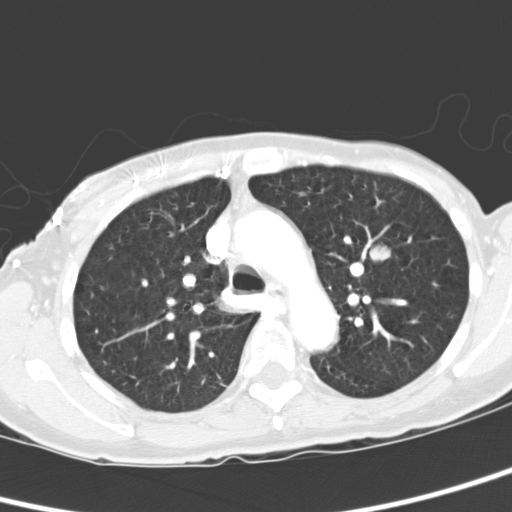
Axial slice 224 of 321 of a chest CT (slice 1 is the lowest), reconstructed with the D kernel at 120 kVp; 2.00 mm slice thickness and 285 mm image width.
Pulmonary nodule outlined by all four readers; box left=368, top=240, right=392, bottom=263 (the union of the readers' outlines on this slice); median longest diameter on this slice 12.8 mm (readers' outlines 11.6–14.2 mm). Ratings, median across the readers with their spread, for the whole nodule: texture 5/5 (solid), all four readers agreeing; margin 5/5 (circumscribed), all four readers agreeing; median sphericity 4.5/5 (readers ranged 4/5 to 5/5 (round)); calcification absent, all four readers agreeing; internal structure soft tissue, all four readers agreeing; subtlety 5/5 from all four readers; malignancy likelihood 4/5 at the median of four readers, spread 2–5. Scale key (1–5): texture non-solid→solid, margin indistinct→circumscribed, sphericity linear→round, subtlety extremely subtle→obvious, malignancy likelihood highly unlikely→highly suspicious of cancer. Box edges are in pixels from the top-left corner of the image.